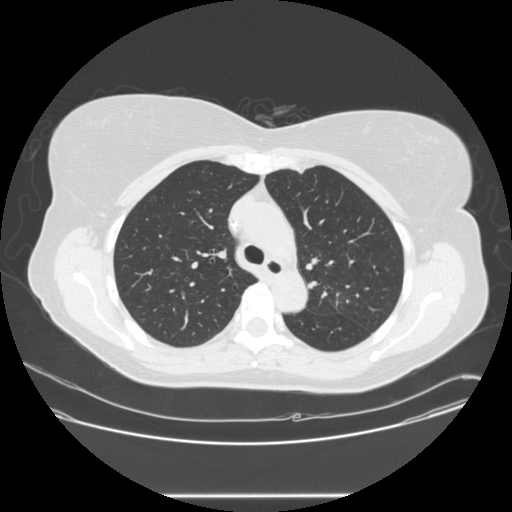
Axial chest CT slice 190 of 257 (counted from the lowest slice); tube voltage 120 kVp, convolution kernel STANDARD; slices 1.25 mm thick, image width 400 mm.
No nodule 3 mm or larger was outlined here by any reader.